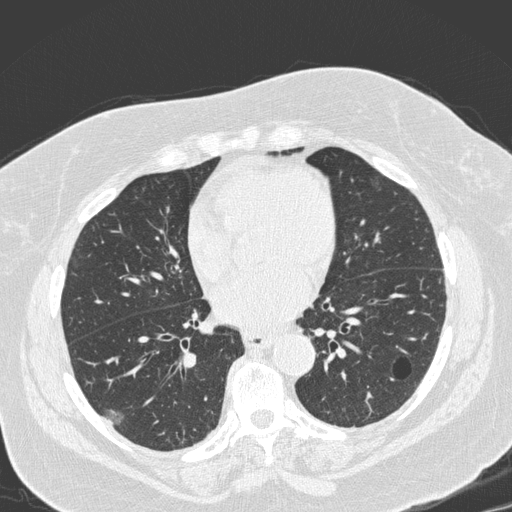
Slice 101/280 of a chest CT, counting up from the lowest; image width 341 mm, slice thickness 1.00 mm. Pulmonary nodule, outlined by two of the four readers. Box on this slice left=102, top=408, right=125, bottom=427, the union of the readers' outlines on this slice; longest diameter on this slice 14.3 mm on average over the two outlines (11.7–17.0 mm). The readers' prevailing ratings and who disagreed, for the whole nodule: texture 1/5 (non-solid), both readers agreeing; margin 2/5 from both readers; sphericity split among the readers: 3/5 (ovoid) (one), 5/5 (round) (one); calcification absent from both readers; internal structure soft tissue, both readers agreeing; subtlety split among the readers: 1/5 (one), 4/5 (one); malignancy likelihood split among the readers: 2/5 (one), 3/5 (one). Scale key (1–5): texture non-solid→solid, margin indistinct→circumscribed, sphericity linear→round, subtlety extremely subtle→obvious, malignancy likelihood highly unlikely→highly suspicious of cancer. Box edges are in pixels from the top-left corner of the image.
Scan settings: 120 kVp, D reconstruction kernel.